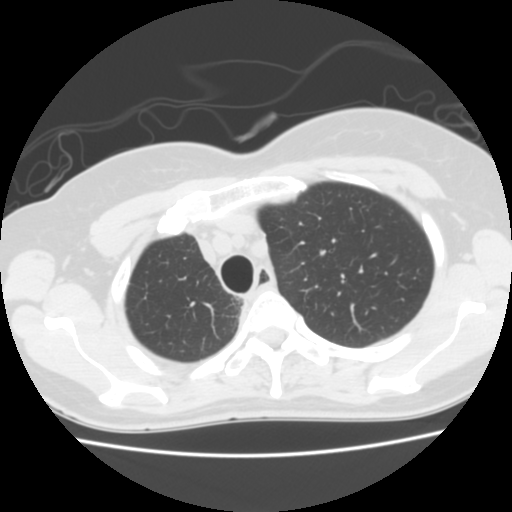
Axial slice 119 of 141 of a chest CT (slice 1 is the lowest), reconstructed with the STANDARD kernel at 120 kVp; 2.50 mm slice thickness and 300 mm image width.
The readers outlined no nodule of 3 mm or more on this slice.